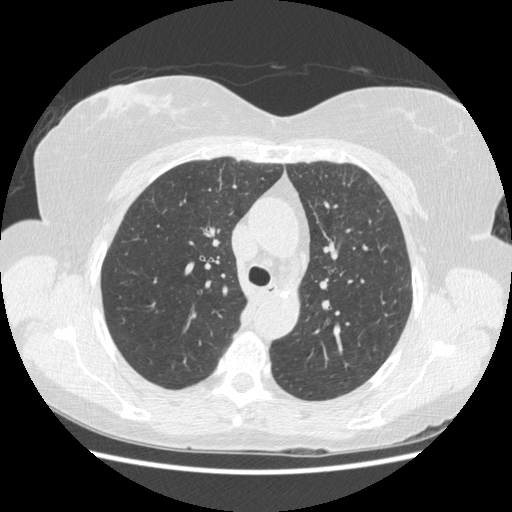
Chest CT, axial plane, 120 kVp, kernel STANDARD. Slice 334/487 from the bottom of the scan; thickness 1.25 mm; image width 360 mm.
No nodule of 3 mm or larger was outlined by any of the four readers on this slice.